Chest CT, axial plane, 120 kVp, kernel STANDARD. Slice 67/265 from the bottom of the scan; thickness 1.25 mm; image width 452 mm.
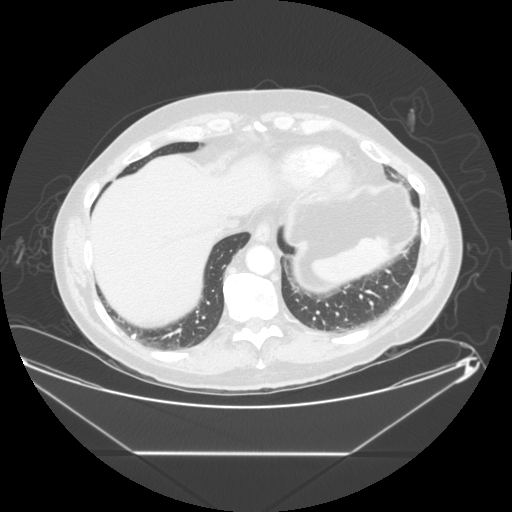
Pulmonary nodule, outlined by all four readers. Box on this slice left=130, top=333, right=136, bottom=339, the union of the readers' outlines on this slice; longest diameter on this slice 5.6 mm on average over the four outlines (5.1–5.9 mm). The readers' prevailing ratings and who disagreed, for the whole nodule: texture 5/5 (solid) from all four readers; margin 5/5 (circumscribed) from all four readers; sphericity 3/5 (ovoid) by two of four readers; the rest gave 4/5 (one), 5/5 (round) (one); calcification solid calcification by three of four readers, absent (one); internal structure soft tissue from all four readers; subtlety 5/5 by two of four readers; the rest gave 3/5 (one), 4/5 (one); malignancy likelihood 1/5 by three of four readers; the rest gave 2/5 (one). Scale key (1–5): texture non-solid→solid, margin indistinct→circumscribed, sphericity linear→round, subtlety extremely subtle→obvious, malignancy likelihood highly unlikely→highly suspicious of cancer. Box edges are in pixels from the top-left corner of the image.